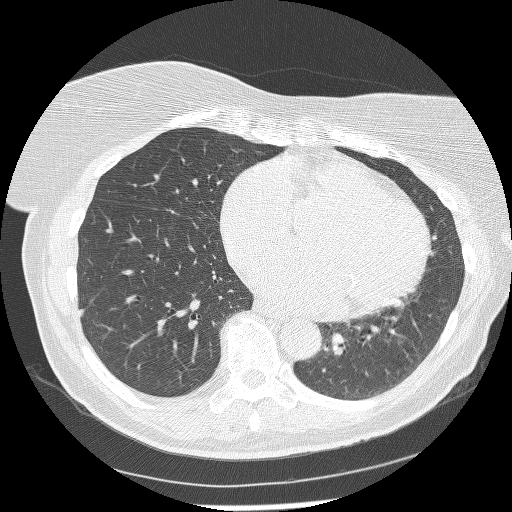
Chest CT, axial plane, 120 kVp, kernel BONE. Slice 118/255 from the bottom of the scan; thickness 1.25 mm; image width 335 mm.
Pulmonary nodule, outlined by two of the four readers. Box on this slice left=79, top=308, right=85, bottom=317, the union of the readers' outlines on this slice; median longest diameter on this slice 5.7 mm (readers' outlines 5.6–5.9 mm). Median ratings and the readers' spread, for the whole nodule: median texture 4.5/5 (readers ranged 4/5 to 5/5 (solid)); margin 4/5 at the median of two readers, spread 3/5 to 5/5 (circumscribed); sphericity 4/5, both readers agreeing; calcification absent, both readers agreeing; internal structure soft tissue, both readers agreeing; subtlety 3/5 from both readers; malignancy likelihood 2.5/5 at the median of two readers, spread 2–3. Scale key (1–5): texture non-solid→solid, margin indistinct→circumscribed, sphericity linear→round, subtlety extremely subtle→obvious, malignancy likelihood highly unlikely→highly suspicious of cancer. Box edges are in pixels from the top-left corner of the image.